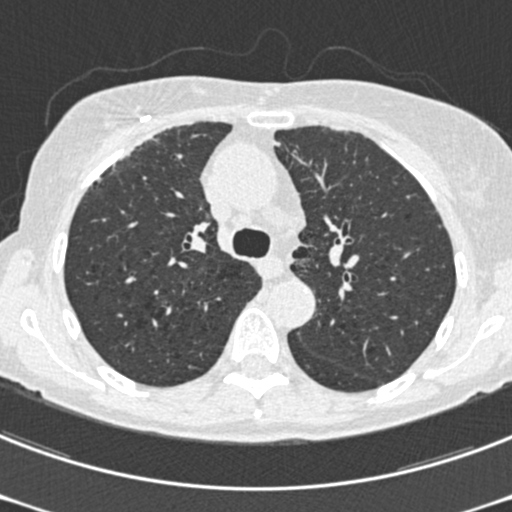
This is axial slice 322 of 489 (slice 1 is the lowest) of a chest CT; the image is 290 mm wide and the slice is 0.75 mm thick. Pulmonary nodule at left=305, top=364, right=309, bottom=368 (box = the one reader's outline on this slice), outlined by two of the four readers, one of them on this slice; longest diameter on this slice 3.2 mm. Ratings across the readers, for the whole nodule: texture from 4/5 to 5/5 (solid) across the two readers; margin from 3/5 to 4/5 across the two readers; sphericity from 3/5 (ovoid) to 5/5 (round) across the two readers; calcification absent, both readers agreeing; internal structure soft tissue from both readers; subtlety 3–5/5 (the readers disagree); malignancy likelihood from 2/5 to 3/5 across the two readers. Scale key (1–5): texture non-solid→solid, margin indistinct→circumscribed, sphericity linear→round, subtlety extremely subtle→obvious, malignancy likelihood highly unlikely→highly suspicious of cancer. Box edges are in pixels from the top-left corner of the image.
Tube voltage 120 kVp; convolution kernel B30f.